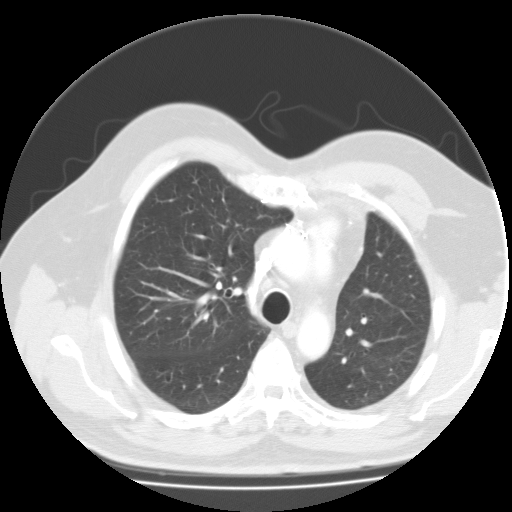
Axial chest CT slice 80 of 111 (counted from the lowest slice); 3.00 mm thick, image width 394 mm. This slice carries no reader outline of a nodule 3 mm or larger.
Tube voltage 135 kVp; convolution kernel FC01.